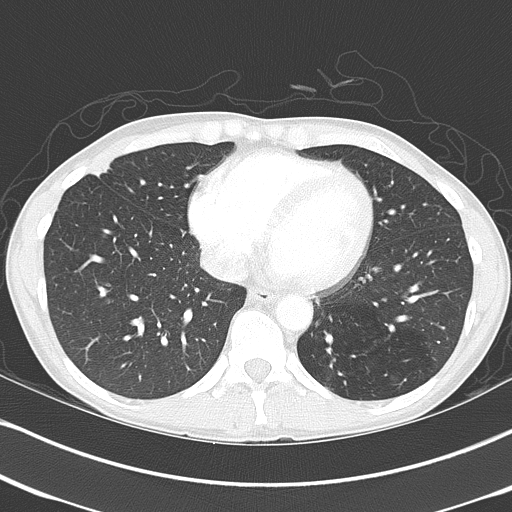
Axial chest CT slice 156 of 368 (counted from the lowest slice); 2.00 mm thick, image width 319 mm. Pulmonary nodule outlined by all four readers, one of them on this slice; box left=93, top=163, right=110, bottom=175 (the one reader's outline on this slice); longest diameter on this slice 13.0 mm. The readers' prevailing ratings and who disagreed, for the whole nodule: texture 5/5 (solid), all four readers agreeing; margin 4/5 by two of four readers; the rest gave 2/5 (one), 5/5 (circumscribed) (one); most readers (three of four) put sphericity at 3/5 (ovoid), others 2/5 (one); calcification split among the readers: laminated calcification (one), absent (one), popcorn calcification (one), non-central calcification (one); internal structure soft tissue from all four readers; subtlety 5/5 from all four readers; malignancy likelihood split among the readers: 1/5 (one), 2/5 (one), 4/5 (one), 5/5 (one). Scale key (1–5): texture non-solid→solid, margin indistinct→circumscribed, sphericity linear→round, subtlety extremely subtle→obvious, malignancy likelihood highly unlikely→highly suspicious of cancer. Box edges are in pixels from the top-left corner of the image.
Tube voltage 120 kVp; convolution kernel B70f.